One axial slice (89 of 144, counting up from the lowest) of a chest CT acquired at 140 kVp with the BONE kernel; the image is 316 mm wide and the slice is 2.50 mm thick.
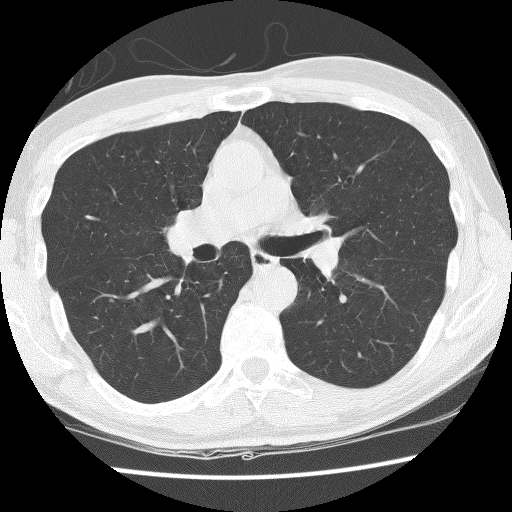
Pulmonary nodule at left=109, top=299, right=114, bottom=303 (box = the union of the readers' outlines on this slice), outlined by two of the four readers; longest diameter on this slice 2.5 mm on average over the two outlines (1.4–3.6 mm). Ratings, by the readers' most common answer with dissent counted, for the whole nodule: texture split among the readers: 2/5 (one), 5/5 (solid) (one); margin 3/5 from both readers; sphericity 2/5 from both readers; calcification absent from both readers; internal structure soft tissue, both readers agreeing; subtlety split among the readers: 1/5 (one), 2/5 (one); malignancy likelihood split among the readers: 1/5 (one), 3/5 (one). Scale key (1–5): texture non-solid→solid, margin indistinct→circumscribed, sphericity linear→round, subtlety extremely subtle→obvious, malignancy likelihood highly unlikely→highly suspicious of cancer. Box edges are in pixels from the top-left corner of the image.